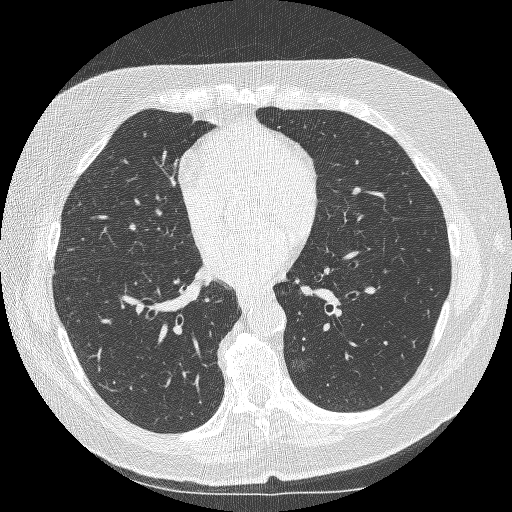
Axial slice 132 of 253 of a chest CT (slice 1 is the lowest), reconstructed with the BONE kernel at 120 kVp; 1.25 mm slice thickness and 320 mm image width.
Pulmonary nodule, outlined by two of the four readers. Box on this slice left=288, top=356, right=313, bottom=374, the union of the readers' outlines on this slice; longest diameter on this slice 12.0–16.2 mm across the two outlines. Ratings across the readers, for the whole nodule: texture 1/5 (non-solid) from both readers; margin 1/5 (indistinct), both readers agreeing; sphericity from 3/5 (ovoid) to 5/5 (round) across the two readers; calcification absent from both readers; internal structure soft tissue from both readers; subtlety rated between 1 and 3 out of 5 by the two readers; malignancy likelihood rated between 3 and 4 out of 5 by the two readers. Scale key (1–5): texture non-solid→solid, margin indistinct→circumscribed, sphericity linear→round, subtlety extremely subtle→obvious, malignancy likelihood highly unlikely→highly suspicious of cancer. Box edges are in pixels from the top-left corner of the image.